Chest CT, axial plane, 120 kVp, kernel STANDARD. Slice 158/429 from the bottom of the scan; thickness 1.25 mm; image width 360 mm.
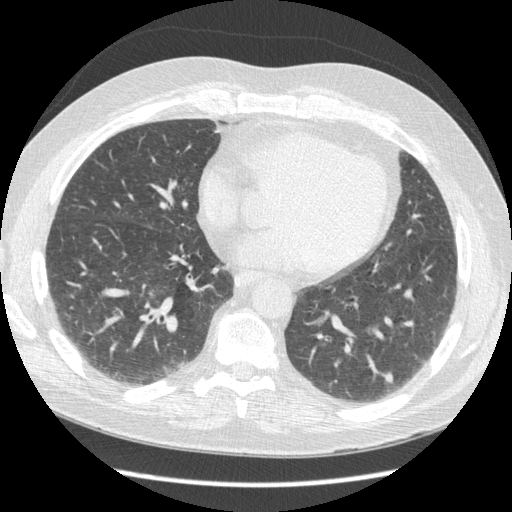
Pulmonary nodule at left=381, top=371, right=393, bottom=384 (box = the union of the readers' outlines on this slice), outlined by all four readers; median longest diameter on this slice 7.4 mm (readers' outlines 6.9–11.0 mm). Ratings, median across the readers with their spread, for the whole nodule: texture 5/5 (solid) from all four readers; margin 4/5 at the median of four readers, spread 3/5 to 5/5 (circumscribed); median sphericity 4/5 (readers ranged 3/5 (ovoid) to 5/5 (round)); calcification absent from all four readers; internal structure soft tissue, all four readers agreeing; subtlety 3.5/5 at the median of four readers, spread 3–5; median malignancy likelihood 3/5 (readers ranged 2–4). Scale key (1–5): texture non-solid→solid, margin indistinct→circumscribed, sphericity linear→round, subtlety extremely subtle→obvious, malignancy likelihood highly unlikely→highly suspicious of cancer. Box edges are in pixels from the top-left corner of the image.